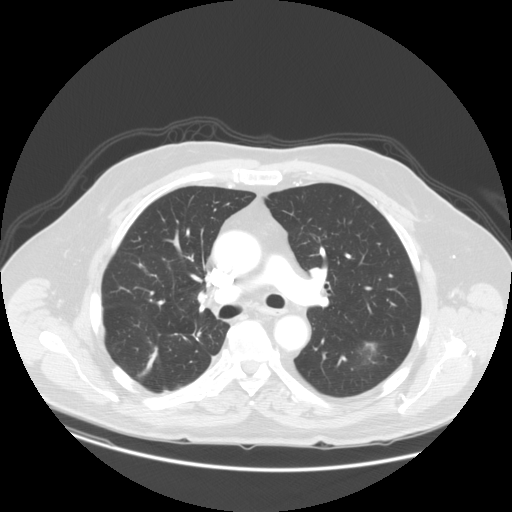
Slice 80/140 of a chest CT, counting up from the lowest; image width 420 mm, slice thickness 2.50 mm. Pulmonary nodule at left=356, top=341, right=383, bottom=366 (box = the one reader's outline on this slice), outlined by all four readers, one of them on this slice; longest diameter on this slice 22.3 mm. Ratings, by the readers' most common answer with dissent counted, for the whole nodule: texture 4/5 by two of four readers; the rest gave 3/5 (part-solid) (one), 5/5 (solid) (one); most readers (three of four) put margin at 3/5, others 4/5 (one); sphericity 4/5 by two of four readers; the rest gave 3/5 (ovoid) (one), 5/5 (round) (one); calcification absent, all four readers agreeing; internal structure soft tissue, all four readers agreeing; subtlety 5/5 from all four readers; malignancy likelihood 5/5 by two of four readers; the rest gave 3/5 (one), 4/5 (one). Scale key (1–5): texture non-solid→solid, margin indistinct→circumscribed, sphericity linear→round, subtlety extremely subtle→obvious, malignancy likelihood highly unlikely→highly suspicious of cancer. Box edges are in pixels from the top-left corner of the image.
Scan settings: 120 kVp, STANDARD reconstruction kernel.